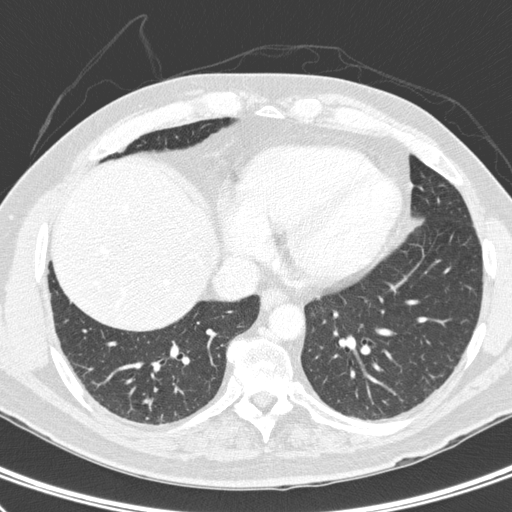
Slice 107/300 of a chest CT, counting up from the lowest; image width 339 mm, slice thickness 2.00 mm. Pulmonary nodule, outlined by all four readers, one of them on this slice. Box on this slice left=145, top=400, right=151, bottom=404, the one reader's outline on this slice; longest diameter on this slice 4.8 mm. Median ratings and the readers' spread, for the whole nodule: texture 5/5 (solid) at the median of four readers, spread 3/5 (part-solid) to 5/5 (solid); margin 4/5 at the median of four readers, spread 3/5 to 4/5; median sphericity 3/5 (ovoid) (readers ranged 2/5 to 3/5 (ovoid)); calcification: solid calcification (two), absent (one), non-central calcification (one); internal structure soft tissue from all four readers; subtlety 4.5/5 at the median of four readers, spread 4–5; median malignancy likelihood 1/5 (readers ranged 1–4). Scale key (1–5): texture non-solid→solid, margin indistinct→circumscribed, sphericity linear→round, subtlety extremely subtle→obvious, malignancy likelihood highly unlikely→highly suspicious of cancer. Box edges are in pixels from the top-left corner of the image.
Tube voltage 120 kVp; convolution kernel D.